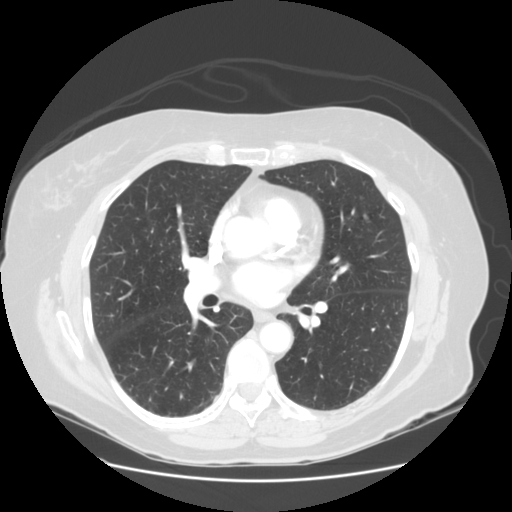
Chest CT, axial plane, 120 kVp, kernel STANDARD. Slice 69/128 from the bottom of the scan; thickness 2.50 mm; image width 380 mm.
Pulmonary nodule outlined by all four readers, three of them on this slice; box left=363, top=214, right=370, bottom=221 (the union of the readers' outlines on this slice); the three outlines give a longest diameter on this slice between 4.8 and 7.3 mm. The readers' ratings, as ranges where they differ, for the whole nodule: texture from 4/5 to 5/5 (solid) across the four readers; margin from 3/5 to 5/5 (circumscribed) across the four readers; sphericity from 3/5 (ovoid) to 5/5 (round) across the four readers; calcification absent from all four readers; internal structure soft tissue, all four readers agreeing; subtlety from 3/5 to 4/5 across the four readers; malignancy likelihood from 2/5 to 3/5 across the four readers. Scale key (1–5): texture non-solid→solid, margin indistinct→circumscribed, sphericity linear→round, subtlety extremely subtle→obvious, malignancy likelihood highly unlikely→highly suspicious of cancer. Box edges are in pixels from the top-left corner of the image.